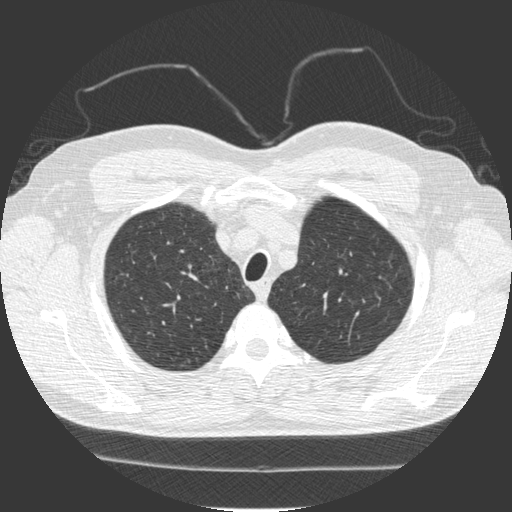
Axial slice 194 of 241 of a chest CT (slice 1 is the lowest), reconstructed with the STANDARD kernel at 120 kVp; 1.25 mm slice thickness and 350 mm image width.
Pulmonary nodule at left=187, top=262, right=193, bottom=269 (box = that reader's outline on this slice), outlined by one of the four readers; longest diameter on this slice 5.5 mm. That reader's ratings, for the whole nodule: texture 5/5 (solid); margin 5/5 (circumscribed); sphericity 4/5; calcification absent; internal structure soft tissue; subtlety 3/5; malignancy likelihood 3/5. Scale key (1–5): texture non-solid→solid, margin indistinct→circumscribed, sphericity linear→round, subtlety extremely subtle→obvious, malignancy likelihood highly unlikely→highly suspicious of cancer. Box edges are in pixels from the top-left corner of the image.